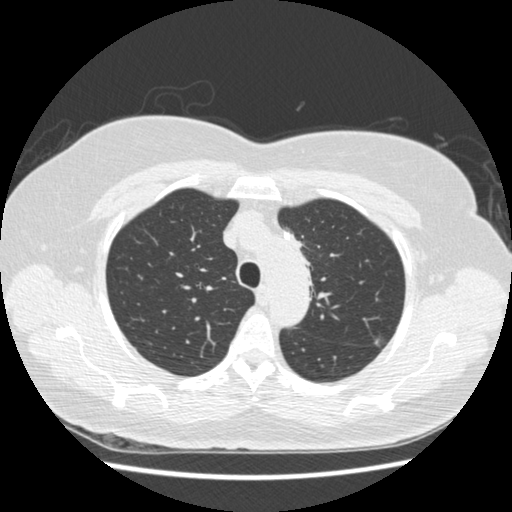
Axial chest CT slice 337 of 445 (counted from the lowest slice); tube voltage 120 kVp, convolution kernel STANDARD; slices 1.25 mm thick, image width 330 mm.
Pulmonary nodule, outlined by all four readers. Box on this slice left=373, top=336, right=386, bottom=348, the union of the readers' outlines on this slice; median longest diameter on this slice 7.0 mm (readers' outlines 4.9–8.4 mm). Median ratings and the readers' spread, for the whole nodule: median texture 2/5 (readers ranged 1/5 (non-solid) to 4/5); median margin 4/5 (readers ranged 2/5 to 5/5 (circumscribed)); sphericity 4/5 at the median of four readers, spread 3/5 (ovoid) to 5/5 (round); calcification absent, all four readers agreeing; internal structure soft tissue, all four readers agreeing; subtlety 3/5 at the median of four readers, spread 3–5; median malignancy likelihood 4/5 (readers ranged 2–5). Scale key (1–5): texture non-solid→solid, margin indistinct→circumscribed, sphericity linear→round, subtlety extremely subtle→obvious, malignancy likelihood highly unlikely→highly suspicious of cancer. Box edges are in pixels from the top-left corner of the image.